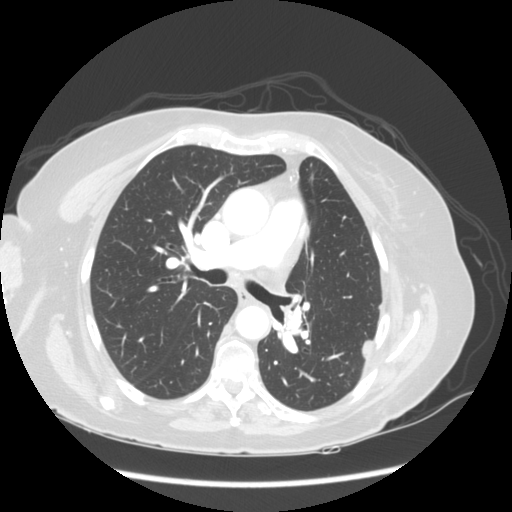
Axial chest CT slice 97 of 141 (counted from the lowest slice); tube voltage 120 kVp, convolution kernel STANDARD; slices 2.50 mm thick, image width 360 mm.
Pulmonary nodule at left=361, top=339, right=374, bottom=360 (box = the union of the readers' outlines on this slice), outlined by all four readers; median longest diameter on this slice 14.7 mm (readers' outlines 14.0–15.8 mm). Median ratings and the readers' spread, for the whole nodule: texture 5/5 (solid) from all four readers; margin 4/5 at the median of four readers, spread 3/5 to 4/5; median sphericity 3/5 (ovoid) (readers ranged 2/5 to 4/5); calcification absent from all four readers; internal structure soft tissue, all four readers agreeing; median subtlety 5/5 (readers ranged 4–5); malignancy likelihood 4/5 at the median of four readers, spread 3–5. Scale key (1–5): texture non-solid→solid, margin indistinct→circumscribed, sphericity linear→round, subtlety extremely subtle→obvious, malignancy likelihood highly unlikely→highly suspicious of cancer. Box edges are in pixels from the top-left corner of the image.